Axial chest CT slice 378 of 506 (counted from the lowest slice); tube voltage 120 kVp, convolution kernel B30f; slices 0.75 mm thick, image width 358 mm.
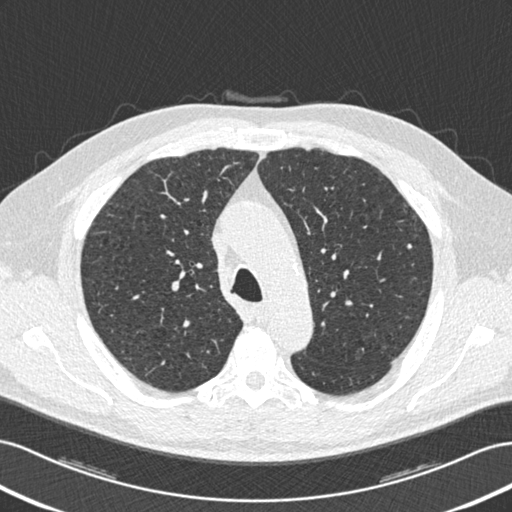
Pulmonary nodule outlined by two of the four readers; box left=407, top=244, right=412, bottom=249 (the union of the readers' outlines on this slice); median longest diameter on this slice 4.3 mm (readers' outlines 4.1–4.5 mm). Median ratings and the readers' spread, for the whole nodule: texture 5/5 (solid), both readers agreeing; margin 5/5 (circumscribed), both readers agreeing; sphericity 5/5 (round), both readers agreeing; calcification split among the readers: solid calcification (one), absent (one); internal structure soft tissue, both readers agreeing; median subtlety 2.5/5 (readers ranged 2–3); malignancy likelihood 1.5/5 at the median of two readers, spread 1–2. Scale key (1–5): texture non-solid→solid, margin indistinct→circumscribed, sphericity linear→round, subtlety extremely subtle→obvious, malignancy likelihood highly unlikely→highly suspicious of cancer. Box edges are in pixels from the top-left corner of the image.